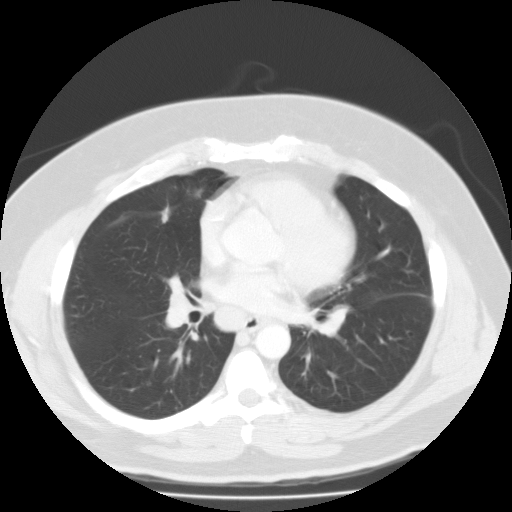
Chest CT, axial plane, 135 kVp, kernel FC01. Slice 70/126 from the bottom of the scan; thickness 3.00 mm; image width 381 mm.
Pulmonary nodule, outlined by two of the four readers. Box on this slice left=160, top=207, right=170, bottom=223, the union of the readers' outlines on this slice; longest diameter on this slice 12.5–12.6 mm across the two outlines. The readers' ratings, as ranges where they differ, for the whole nodule: texture from 3/5 (part-solid) to 5/5 (solid) across the two readers; margin from 2/5 to 4/5 across the two readers; sphericity from 2/5 to 3/5 (ovoid) across the two readers; calcification absent, both readers agreeing; internal structure soft tissue from both readers; subtlety 3–5/5 (the readers disagree); malignancy likelihood rated between 2 and 3 out of 5 by the two readers. Scale key (1–5): texture non-solid→solid, margin indistinct→circumscribed, sphericity linear→round, subtlety extremely subtle→obvious, malignancy likelihood highly unlikely→highly suspicious of cancer. Box edges are in pixels from the top-left corner of the image.